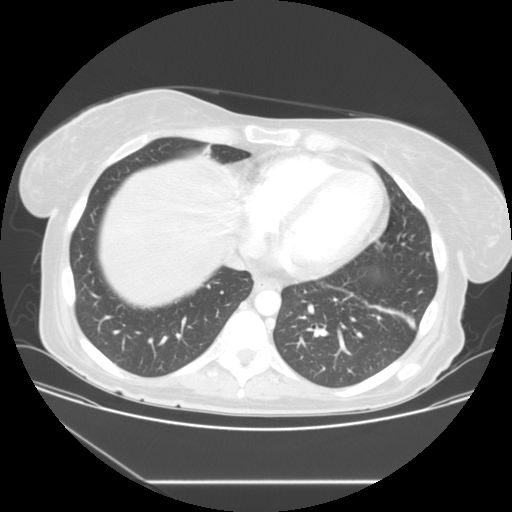
Axial chest CT slice 53 of 117 (counted from the lowest slice); tube voltage 120 kVp, convolution kernel STANDARD; slices 2.50 mm thick, image width 400 mm.
Pulmonary nodule, outlined by one of the four readers. Box on this slice left=426, top=251, right=430, bottom=255, that reader's outline on this slice; longest diameter on this slice 3.9 mm. That reader's ratings, for the whole nodule: texture 1/5 (non-solid); margin 2/5; sphericity 5/5 (round); calcification absent; internal structure soft tissue; subtlety 1/5; malignancy likelihood 2/5. Scale key (1–5): texture non-solid→solid, margin indistinct→circumscribed, sphericity linear→round, subtlety extremely subtle→obvious, malignancy likelihood highly unlikely→highly suspicious of cancer. Box edges are in pixels from the top-left corner of the image.